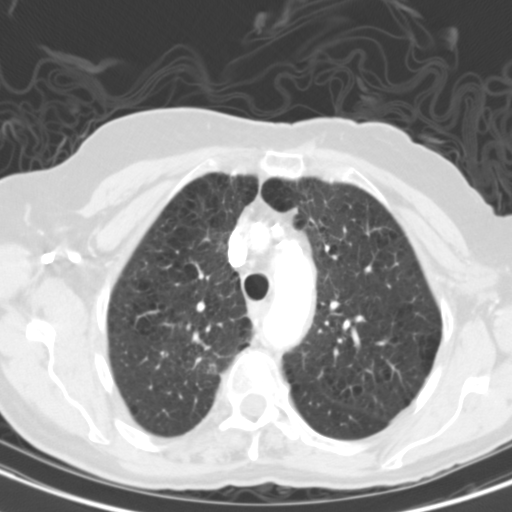
Chest CT, axial plane, 130 kVp, kernel B31s. Slice 93/117 from the bottom of the scan; thickness 3.00 mm; image width 290 mm.
Pulmonary nodule outlined by all four readers, two of them on this slice; box left=196, top=358, right=201, bottom=364 (the union of the readers' outlines on this slice); median longest diameter on this slice 4.4 mm (readers' outlines 4.4 mm). Ratings, median across the readers with their spread, for the whole nodule: texture 5/5 (solid), all four readers agreeing; margin 3.5/5 at the median of four readers, spread 1/5 (indistinct) to 4/5; sphericity 4/5 at the median of four readers, spread 3/5 (ovoid) to 5/5 (round); calcification absent from all four readers; internal structure soft tissue from all four readers; subtlety 5/5 from all four readers; malignancy likelihood 5/5, all four readers agreeing. Scale key (1–5): texture non-solid→solid, margin indistinct→circumscribed, sphericity linear→round, subtlety extremely subtle→obvious, malignancy likelihood highly unlikely→highly suspicious of cancer. Box edges are in pixels from the top-left corner of the image.